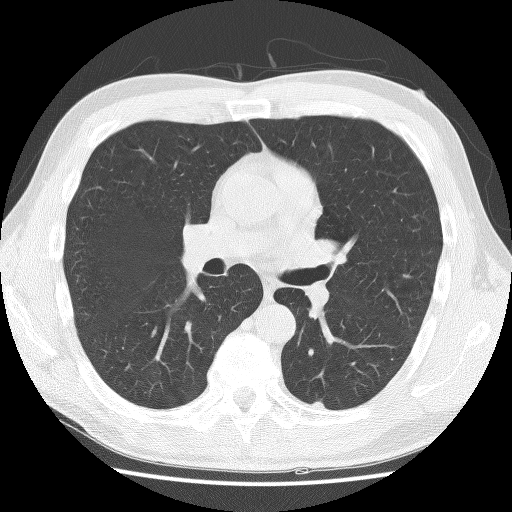
Axial chest CT slice 74 of 132 (counted from the lowest slice); 2.50 mm thick, image width 336 mm. Pulmonary nodule at left=311, top=400, right=324, bottom=408 (box = that reader's outline on this slice), outlined by one of the four readers; longest diameter on this slice 8.8 mm. That reader's ratings, for the whole nodule: texture 4/5; margin 4/5; sphericity 2/5; calcification absent; internal structure soft tissue; subtlety 4/5; malignancy likelihood 2/5. Scale key (1–5): texture non-solid→solid, margin indistinct→circumscribed, sphericity linear→round, subtlety extremely subtle→obvious, malignancy likelihood highly unlikely→highly suspicious of cancer. Box edges are in pixels from the top-left corner of the image.
Acquired at 140 kVp and reconstructed with the BONE kernel.